Chest CT, axial plane, 140 kVp, kernel BONE. Slice 79/123 from the bottom of the scan; thickness 2.50 mm; image width 291 mm.
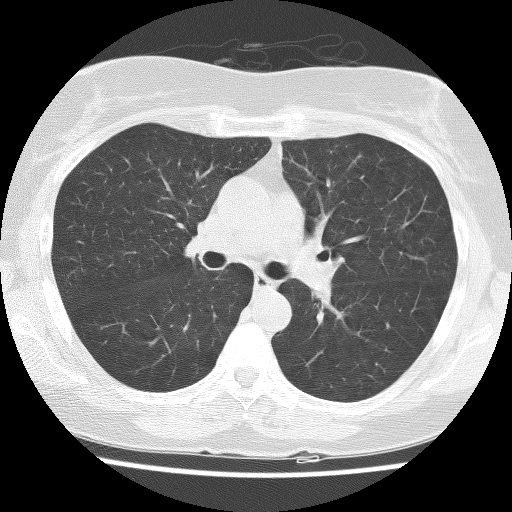
The readers outlined no nodule of 3 mm or more on this slice.